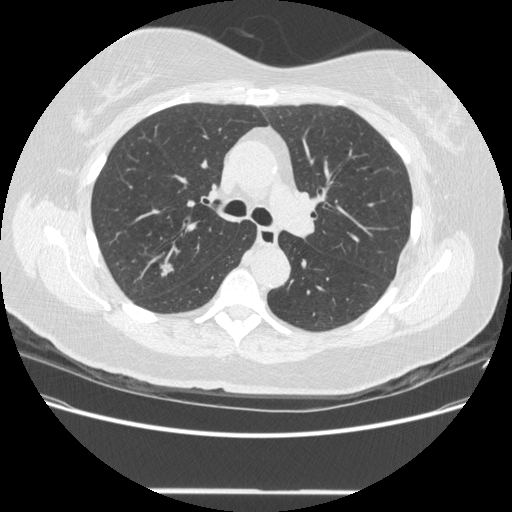
Axial chest CT slice 304 of 481 (counted from the lowest slice); tube voltage 120 kVp, convolution kernel STANDARD; slices 1.25 mm thick, image width 380 mm.
Pulmonary nodule, outlined by three of the four readers. Box on this slice left=159, top=263, right=174, bottom=277, the union of the readers' outlines on this slice; median longest diameter on this slice 12.2 mm (readers' outlines 10.7–13.4 mm). Ratings, median across the readers with their spread, for the whole nodule: texture 4/5 from all three readers; margin 4/5 at the median of three readers, spread 3/5 to 4/5; median sphericity 3/5 (ovoid) (readers ranged 3/5 (ovoid) to 4/5); calcification absent, all three readers agreeing; internal structure soft tissue, all three readers agreeing; subtlety 4/5 at the median of three readers, spread 4–5; malignancy likelihood 5/5 at the median of three readers, spread 4–5. Scale key (1–5): texture non-solid→solid, margin indistinct→circumscribed, sphericity linear→round, subtlety extremely subtle→obvious, malignancy likelihood highly unlikely→highly suspicious of cancer. Box edges are in pixels from the top-left corner of the image.